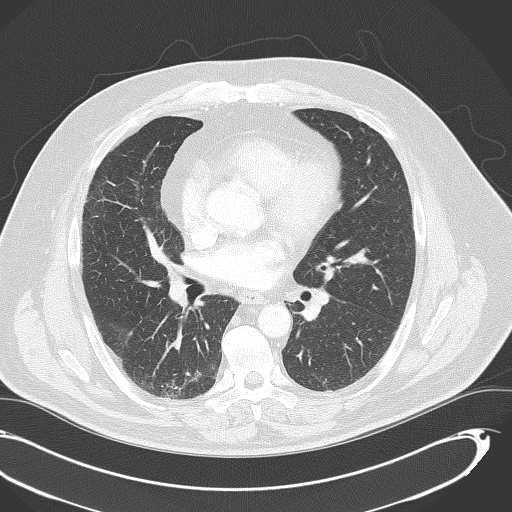
Axial slice 197 of 333 of a chest CT (slice 1 is the lowest), reconstructed with the B70f kernel at 120 kVp; 2.00 mm slice thickness and 397 mm image width.
Pulmonary nodule, outlined by three of the four readers, two of them on this slice. Box on this slice left=127, top=329, right=134, bottom=336, the union of the readers' outlines on this slice; the two outlines give a longest diameter on this slice between 2.2 and 6.7 mm. Ratings across the readers, for the whole nodule: texture from 4/5 to 5/5 (solid) across the three readers; margin from 3/5 to 5/5 (circumscribed) across the three readers; sphericity 3/5 (ovoid), all three readers agreeing; calcification absent from all three readers; internal structure soft tissue, all three readers agreeing; subtlety 2–5/5 (the readers disagree); malignancy likelihood 2/5 from all three readers. Scale key (1–5): texture non-solid→solid, margin indistinct→circumscribed, sphericity linear→round, subtlety extremely subtle→obvious, malignancy likelihood highly unlikely→highly suspicious of cancer. Box edges are in pixels from the top-left corner of the image.